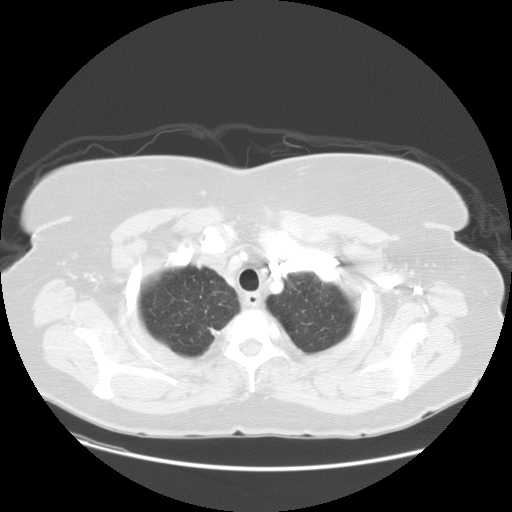
Axial slice 115 of 133 of a chest CT (slice 1 is the lowest), reconstructed with the STANDARD kernel at 120 kVp; 2.50 mm slice thickness and 400 mm image width.
Pulmonary nodule outlined by all four readers, one of them on this slice; box left=208, top=327, right=218, bottom=337 (the one reader's outline on this slice); longest diameter on this slice 10.0 mm. The readers' ratings, as ranges where they differ, for the whole nodule: texture from 3/5 (part-solid) to 5/5 (solid) across the four readers; margin from 1/5 (indistinct) to 3/5 across the four readers; sphericity from 2/5 to 4/5 across the four readers; calcification absent, all four readers agreeing; internal structure soft tissue, all four readers agreeing; subtlety 5/5, all four readers agreeing; malignancy likelihood 3–5/5 (the readers disagree). Scale key (1–5): texture non-solid→solid, margin indistinct→circumscribed, sphericity linear→round, subtlety extremely subtle→obvious, malignancy likelihood highly unlikely→highly suspicious of cancer. Box edges are in pixels from the top-left corner of the image.